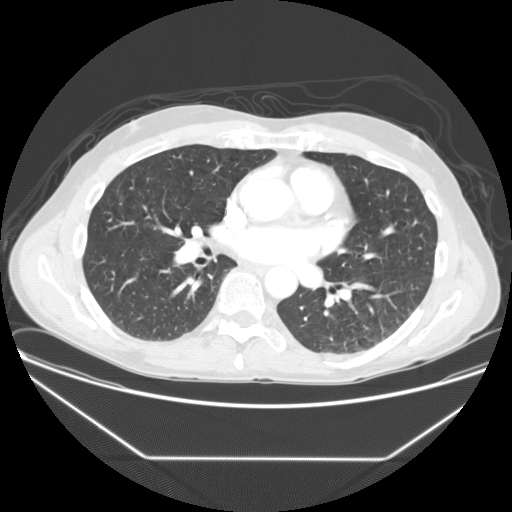
Axial chest CT slice 77 of 137 (counted from the lowest slice); 2.50 mm thick, image width 400 mm. Pulmonary nodule at left=118, top=195, right=125, bottom=202 (box = the union of the readers' outlines on this slice), outlined by all four readers, two of them on this slice; longest diameter on this slice 6.0 mm on average over the two outlines (5.9–6.1 mm). Ratings, by the readers' most common answer with dissent counted, for the whole nodule: texture 5/5 (solid) from all four readers; most readers (three of four) put margin at 5/5 (circumscribed), others 4/5 (one); sphericity 4/5 by three of four readers; the rest gave 5/5 (round) (one); calcification absent from all four readers; internal structure soft tissue from all four readers; subtlety 5/5 by three of four readers; the rest gave 3/5 (one); malignancy likelihood 4/5 by two of four readers; the rest gave 2/5 (one), 3/5 (one). Scale key (1–5): texture non-solid→solid, margin indistinct→circumscribed, sphericity linear→round, subtlety extremely subtle→obvious, malignancy likelihood highly unlikely→highly suspicious of cancer. Box edges are in pixels from the top-left corner of the image.
Scan settings: 120 kVp, STANDARD reconstruction kernel.